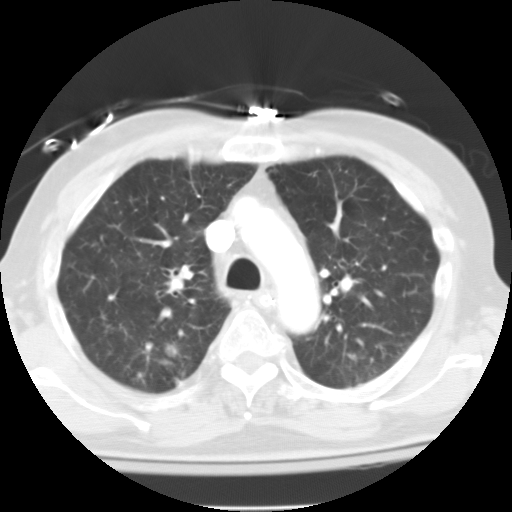
Axial slice 91 of 125 of a chest CT (slice 1 is the lowest), reconstructed with the FC10 kernel at 135 kVp; 3.00 mm slice thickness and 322 mm image width.
Pulmonary nodule at left=165, top=346, right=178, bottom=357 (box = that reader's outline on this slice), outlined once (the source holds six more outlines, not used); longest diameter on this slice 9.3 mm. That reader's ratings, for the whole nodule: texture 4/5; margin 2/5; sphericity 2/5; calcification absent; internal structure soft tissue; subtlety 5/5; malignancy likelihood 5/5. Scale key (1–5): texture non-solid→solid, margin indistinct→circumscribed, sphericity linear→round, subtlety extremely subtle→obvious, malignancy likelihood highly unlikely→highly suspicious of cancer. Box edges are in pixels from the top-left corner of the image.